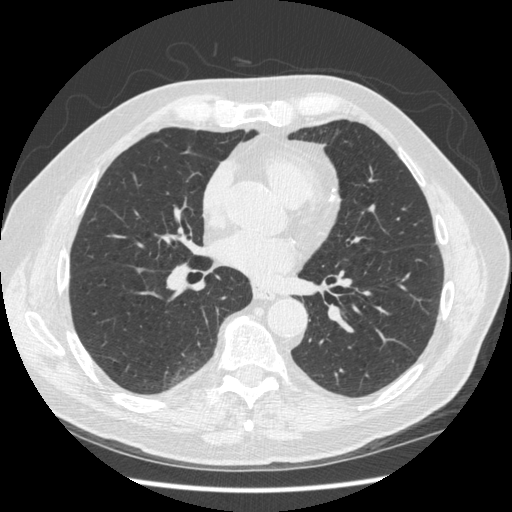
Axial chest CT slice 212 of 477 (counted from the lowest slice); tube voltage 120 kVp, convolution kernel STANDARD; slices 1.25 mm thick, image width 360 mm.
Pulmonary nodule at left=153, top=139, right=160, bottom=143 (box = the one reader's outline on this slice), outlined by three of the four readers, one of them on this slice; longest diameter on this slice 5.1 mm. Ratings across the readers, for the whole nodule: texture 5/5 (solid), all three readers agreeing; margin from 3/5 to 5/5 (circumscribed) across the three readers; sphericity from 3/5 (ovoid) to 5/5 (round) across the three readers; calcification absent from all three readers; internal structure soft tissue, all three readers agreeing; subtlety from 3/5 to 5/5 across the three readers; malignancy likelihood from 2/5 to 3/5 across the three readers. Scale key (1–5): texture non-solid→solid, margin indistinct→circumscribed, sphericity linear→round, subtlety extremely subtle→obvious, malignancy likelihood highly unlikely→highly suspicious of cancer. Box edges are in pixels from the top-left corner of the image.